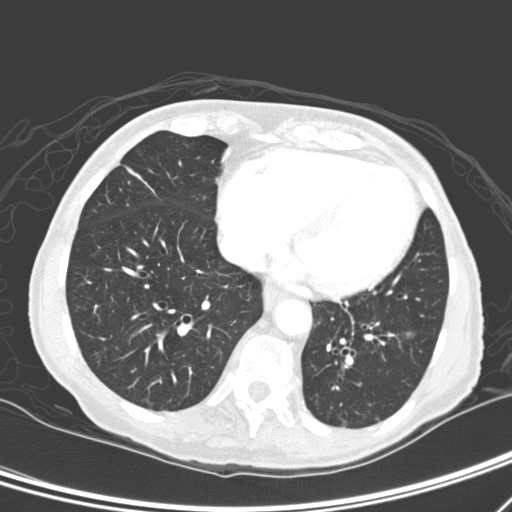
Axial chest CT slice 103 of 276 (counted from the lowest slice); 2.00 mm thick, image width 316 mm. Pulmonary nodule at left=403, top=331, right=416, bottom=339 (box = the union of the readers' outlines on this slice), outlined by all four readers; longest diameter on this slice 7.0 mm on average over the four outlines (4.7–8.4 mm). Ratings, by the readers' most common answer with dissent counted, for the whole nodule: texture 2/5 by two of four readers; the rest gave 1/5 (non-solid) (one), 5/5 (solid) (one); margin 1/5 (indistinct) by three of four readers; the rest gave 5/5 (circumscribed) (one); sphericity 4/5 by two of four readers; the rest gave 2/5 (one), 3/5 (ovoid) (one); calcification absent from all four readers; internal structure soft tissue from all four readers; subtlety split among the readers: 2/5 (two), 4/5 (two); malignancy likelihood 4/5 by two of four readers; the rest gave 2/5 (one), 3/5 (one). Scale key (1–5): texture non-solid→solid, margin indistinct→circumscribed, sphericity linear→round, subtlety extremely subtle→obvious, malignancy likelihood highly unlikely→highly suspicious of cancer. Box edges are in pixels from the top-left corner of the image.
Acquired at 120 kVp and reconstructed with the D kernel.